Axial chest CT slice 145 of 426 (counted from the lowest slice); tube voltage 120 kVp, convolution kernel STANDARD; slices 1.25 mm thick, image width 280 mm.
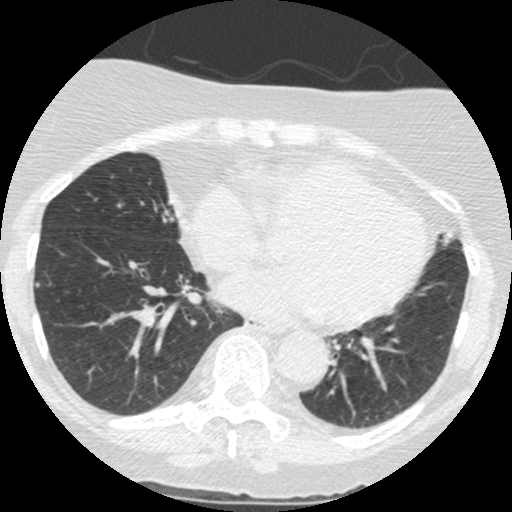
Pulmonary nodule at left=35, top=282, right=39, bottom=288 (box = that reader's outline on this slice), outlined by one of the four readers; longest diameter on this slice 3.7 mm. Ratings by that reader, for the whole nodule: texture 5/5 (solid); margin 5/5 (circumscribed); sphericity 4/5; calcification absent; internal structure soft tissue; subtlety 3/5; malignancy likelihood 2/5. Scale key (1–5): texture non-solid→solid, margin indistinct→circumscribed, sphericity linear→round, subtlety extremely subtle→obvious, malignancy likelihood highly unlikely→highly suspicious of cancer. Box edges are in pixels from the top-left corner of the image.